Chest CT, axial plane, 135 kVp, kernel FC01. Slice 63/105 from the bottom of the scan; thickness 3.00 mm; image width 336 mm.
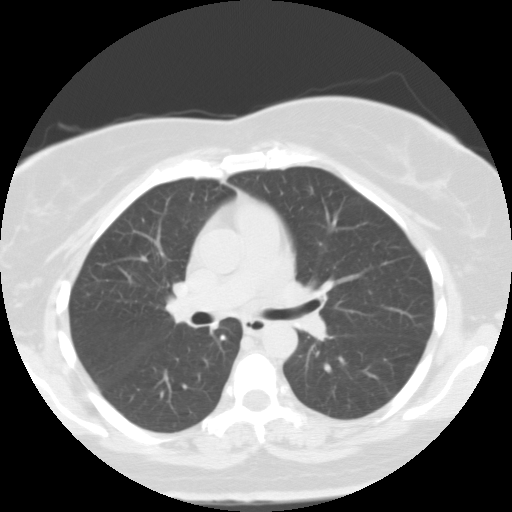
Pulmonary nodule, outlined by two of the four readers. Box on this slice left=219, top=334, right=227, bottom=341, the union of the readers' outlines on this slice; longest diameter on this slice 5.1 mm on average over the two outlines (4.4–5.9 mm). The readers' prevailing ratings and who disagreed, for the whole nodule: texture 5/5 (solid) from both readers; margin split among the readers: 4/5 (one), 5/5 (circumscribed) (one); sphericity split among the readers: 4/5 (one), 5/5 (round) (one); calcification solid calcification from both readers; internal structure soft tissue from both readers; subtlety split among the readers: 2/5 (one), 5/5 (one); malignancy likelihood 1/5 from both readers. Scale key (1–5): texture non-solid→solid, margin indistinct→circumscribed, sphericity linear→round, subtlety extremely subtle→obvious, malignancy likelihood highly unlikely→highly suspicious of cancer. Box edges are in pixels from the top-left corner of the image.